Axial slice 136 of 240 of a chest CT (slice 1 is the lowest), reconstructed with the BONE kernel at 120 kVp; 1.25 mm slice thickness and 309 mm image width.
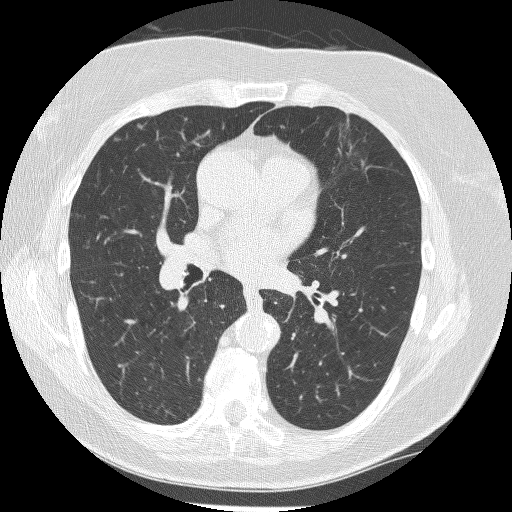
Pulmonary nodule outlined by two of the four readers; box left=136, top=123, right=142, bottom=129 (the union of the readers' outlines on this slice); median longest diameter on this slice 3.9 mm (readers' outlines 3.8–4.0 mm). Median ratings and the readers' spread, for the whole nodule: median texture 4/5 (readers ranged 3/5 (part-solid) to 5/5 (solid)); median margin 4/5 (readers ranged 3/5 to 5/5 (circumscribed)); sphericity 3.5/5 at the median of two readers, spread 3/5 (ovoid) to 4/5; calcification absent from both readers; internal structure soft tissue, both readers agreeing; median subtlety 3.5/5 (readers ranged 3–4); median malignancy likelihood 2/5 (readers ranged 1–3). Scale key (1–5): texture non-solid→solid, margin indistinct→circumscribed, sphericity linear→round, subtlety extremely subtle→obvious, malignancy likelihood highly unlikely→highly suspicious of cancer. Box edges are in pixels from the top-left corner of the image.